Axial slice 128 of 261 of a chest CT (slice 1 is the lowest), reconstructed with the STANDARD kernel at 120 kVp; 1.25 mm slice thickness and 349 mm image width.
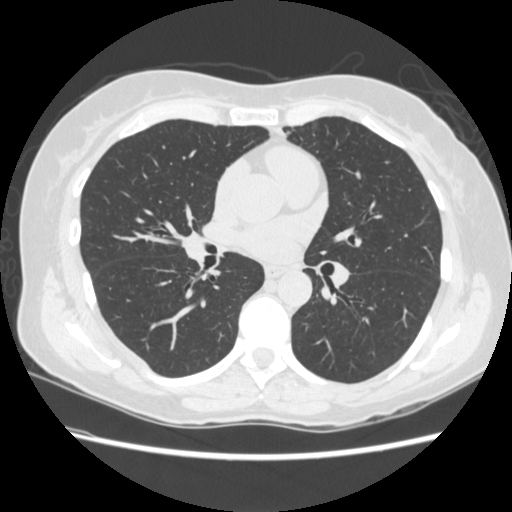
None of the four readers outlined a nodule of 3 mm or more on this slice.